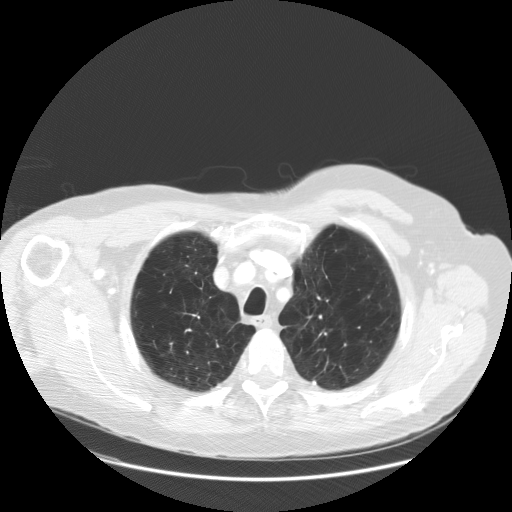
Axial chest CT slice 126 of 149 (counted from the lowest slice); tube voltage 120 kVp, convolution kernel STANDARD; slices 2.50 mm thick, image width 420 mm.
Pulmonary nodule outlined by two of the four readers; box left=312, top=381, right=316, bottom=385 (the union of the readers' outlines on this slice); longest diameter on this slice 4.1 mm across the two outlines. The readers' ratings, as ranges where they differ, for the whole nodule: texture 5/5 (solid) from both readers; margin 5/5 (circumscribed), both readers agreeing; sphericity 5/5 (round), both readers agreeing; calcification solid calcification from both readers; internal structure soft tissue, both readers agreeing; subtlety from 2/5 to 5/5 across the two readers; malignancy likelihood 1/5, both readers agreeing. Scale key (1–5): texture non-solid→solid, margin indistinct→circumscribed, sphericity linear→round, subtlety extremely subtle→obvious, malignancy likelihood highly unlikely→highly suspicious of cancer. Box edges are in pixels from the top-left corner of the image.